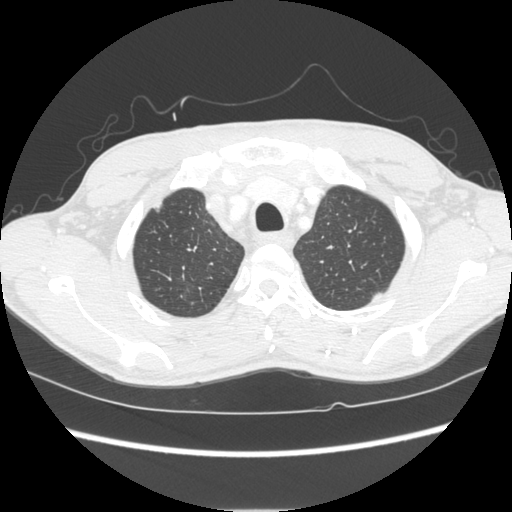
Axial chest CT slice 220 of 261 (counted from the lowest slice); tube voltage 120 kVp, convolution kernel STANDARD; slices 1.25 mm thick, image width 350 mm.
Pulmonary nodule outlined by all four readers, one of them on this slice; box left=152, top=198, right=163, bottom=213 (the one reader's outline on this slice); longest diameter on this slice 11.0 mm. Ratings across the readers, for the whole nodule: texture 5/5 (solid) from all four readers; margin 5/5 (circumscribed), all four readers agreeing; sphericity from 4/5 to 5/5 (round) across the four readers; calcification absent from all four readers; internal structure soft tissue, all four readers agreeing; subtlety from 3/5 to 5/5 across the four readers; malignancy likelihood rated between 2 and 5 out of 5 by the four readers. Scale key (1–5): texture non-solid→solid, margin indistinct→circumscribed, sphericity linear→round, subtlety extremely subtle→obvious, malignancy likelihood highly unlikely→highly suspicious of cancer. Box edges are in pixels from the top-left corner of the image.